One axial slice (44 of 111, counting up from the lowest) of a chest CT acquired at 135 kVp with the FC01 kernel; the image is 385 mm wide and the slice is 3.00 mm thick.
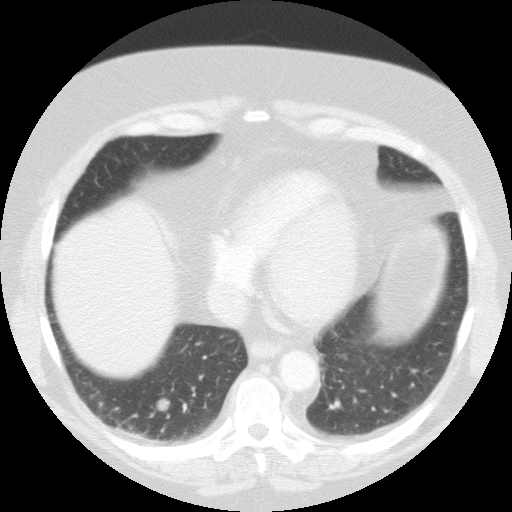
Pulmonary nodule outlined by all four readers; box left=155, top=398, right=170, bottom=411 (the union of the readers' outlines on this slice); median longest diameter on this slice 11.6 mm (readers' outlines 10.5–12.1 mm). Median ratings and the readers' spread, for the whole nodule: texture 5/5 (solid), all four readers agreeing; margin 5/5 (circumscribed), all four readers agreeing; sphericity 5/5 (round) from all four readers; calcification absent, all four readers agreeing; internal structure soft tissue, all four readers agreeing; median subtlety 4.5/5 (readers ranged 3–5); malignancy likelihood 3.5/5 at the median of four readers, spread 2–5. Scale key (1–5): texture non-solid→solid, margin indistinct→circumscribed, sphericity linear→round, subtlety extremely subtle→obvious, malignancy likelihood highly unlikely→highly suspicious of cancer. Box edges are in pixels from the top-left corner of the image.